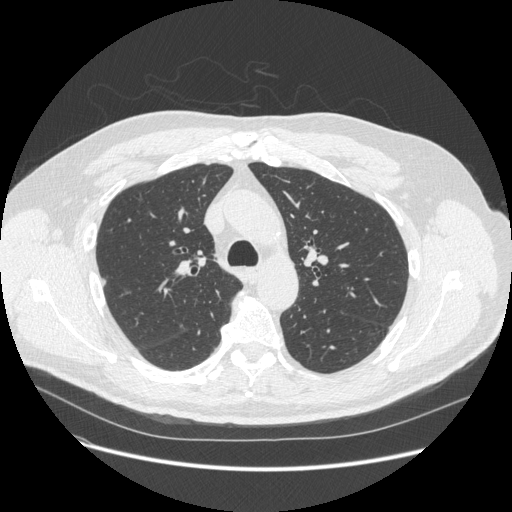
Chest CT, axial plane, 120 kVp, kernel STANDARD. Slice 370/541 from the bottom of the scan; thickness 1.25 mm; image width 400 mm.
Pulmonary nodule, outlined by two of the four readers. Box on this slice left=100, top=276, right=107, bottom=288, the union of the readers' outlines on this slice; median longest diameter on this slice 7.3 mm (readers' outlines 4.9–9.7 mm). Median ratings and the readers' spread, for the whole nodule: texture 5/5 (solid) from both readers; margin 5/5 (circumscribed), both readers agreeing; sphericity 3/5 (ovoid), both readers agreeing; calcification absent from both readers; internal structure soft tissue from both readers; subtlety 5/5, both readers agreeing; malignancy likelihood 2.5/5 at the median of two readers, spread 2–3. Scale key (1–5): texture non-solid→solid, margin indistinct→circumscribed, sphericity linear→round, subtlety extremely subtle→obvious, malignancy likelihood highly unlikely→highly suspicious of cancer. Box edges are in pixels from the top-left corner of the image.